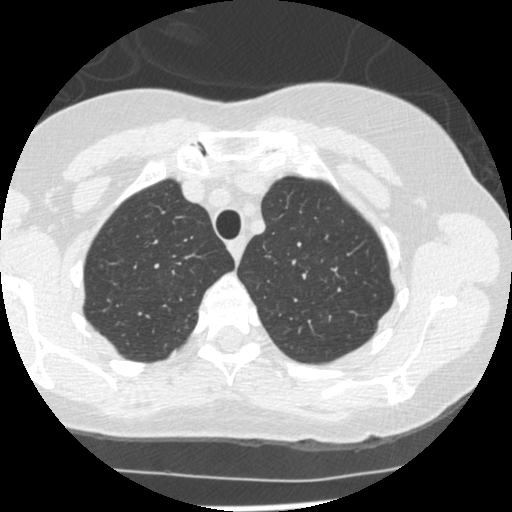
Axial slice 376 of 465 of a chest CT (slice 1 is the lowest), reconstructed with the STANDARD kernel at 120 kVp; 1.25 mm slice thickness and 300 mm image width.
Pulmonary nodule at left=118, top=258, right=124, bottom=263 (box = the one reader's outline on this slice), outlined by two of the four readers, one of them on this slice; longest diameter on this slice 4.2 mm. Ratings across the readers, for the whole nodule: texture from 1/5 (non-solid) to 3/5 (part-solid) across the two readers; margin from 1/5 (indistinct) to 4/5 across the two readers; sphericity from 3/5 (ovoid) to 4/5 across the two readers; calcification absent from both readers; internal structure soft tissue from both readers; subtlety from 3/5 to 5/5 across the two readers; malignancy likelihood 3/5, both readers agreeing. Scale key (1–5): texture non-solid→solid, margin indistinct→circumscribed, sphericity linear→round, subtlety extremely subtle→obvious, malignancy likelihood highly unlikely→highly suspicious of cancer. Box edges are in pixels from the top-left corner of the image.